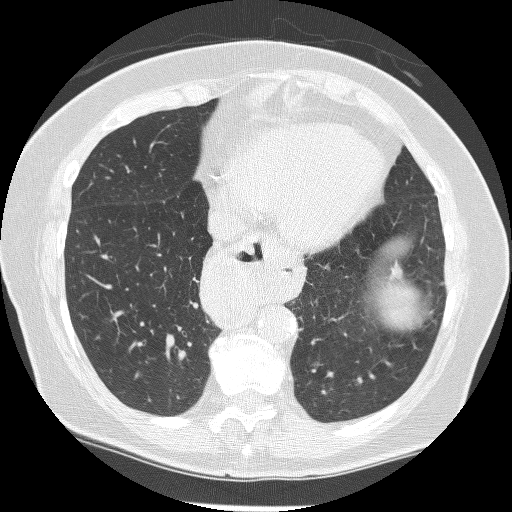
One axial slice (86 of 240, counting up from the lowest) of a chest CT acquired at 120 kVp with the BONE kernel; the image is 309 mm wide and the slice is 1.25 mm thick.
Pulmonary nodule at left=388, top=259, right=404, bottom=282 (box = the union of the readers' outlines on this slice), outlined by three of the four readers; longest diameter on this slice 12.3 mm on average over the three outlines (10.0–15.1 mm). The readers' prevailing ratings and who disagreed, for the whole nodule: texture 5/5 (solid), all three readers agreeing; margin 5/5 (circumscribed) by two of three readers; the rest gave 4/5 (one); sphericity 2/5 from all three readers; calcification absent, all three readers agreeing; internal structure soft tissue, all three readers agreeing; most readers (two of three) put subtlety at 4/5, others 2/5 (one); malignancy likelihood 4/5 by two of three readers; the rest gave 5/5 (one). Scale key (1–5): texture non-solid→solid, margin indistinct→circumscribed, sphericity linear→round, subtlety extremely subtle→obvious, malignancy likelihood highly unlikely→highly suspicious of cancer. Box edges are in pixels from the top-left corner of the image.